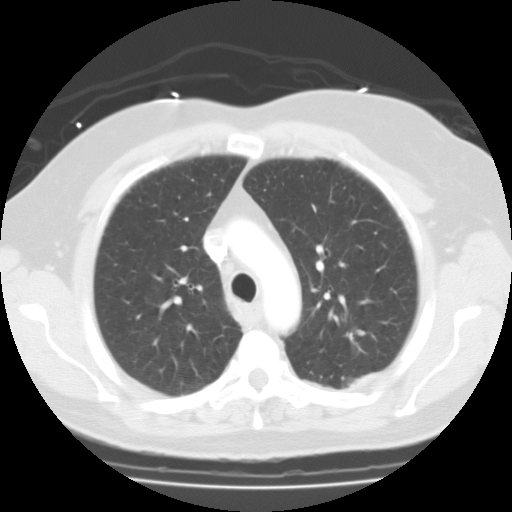
Axial slice 82 of 115 of a chest CT (slice 1 is the lowest), reconstructed with the FC01 kernel at 135 kVp; 3.00 mm slice thickness and 373 mm image width.
Pulmonary nodule, outlined by one of the four readers. Box on this slice left=346, top=329, right=366, bottom=343, that reader's outline on this slice; longest diameter on this slice 14.9 mm. Ratings by that reader, for the whole nodule: texture 5/5 (solid); margin 3/5; sphericity 2/5; calcification absent; internal structure fluid; subtlety 5/5; malignancy likelihood 3/5. Scale key (1–5): texture non-solid→solid, margin indistinct→circumscribed, sphericity linear→round, subtlety extremely subtle→obvious, malignancy likelihood highly unlikely→highly suspicious of cancer. Box edges are in pixels from the top-left corner of the image.